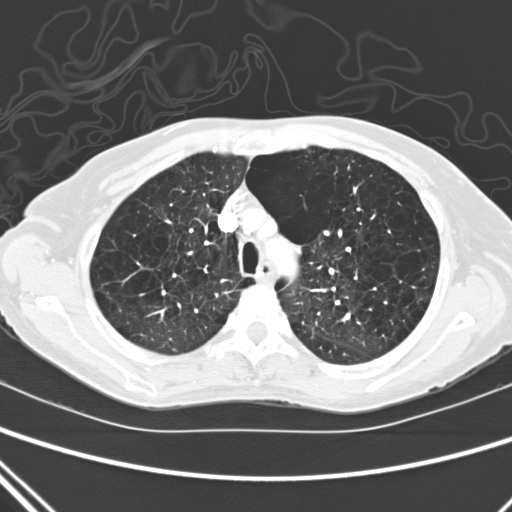
Axial slice 200 of 280 of a chest CT (slice 1 is the lowest), reconstructed with the D kernel at 120 kVp; 2.00 mm slice thickness and 321 mm image width.
Pulmonary nodule at left=171, top=349, right=177, bottom=352 (box = that reader's outline on this slice), outlined by one of the four readers; longest diameter on this slice 4.2 mm. That reader's ratings, for the whole nodule: texture 5/5 (solid); margin 5/5 (circumscribed); sphericity 5/5 (round); calcification absent; internal structure soft tissue; subtlety 3/5; malignancy likelihood 1/5. Scale key (1–5): texture non-solid→solid, margin indistinct→circumscribed, sphericity linear→round, subtlety extremely subtle→obvious, malignancy likelihood highly unlikely→highly suspicious of cancer. Box edges are in pixels from the top-left corner of the image.